Axial slice 90 of 133 of a chest CT (slice 1 is the lowest), reconstructed with the STANDARD kernel at 120 kVp; 2.50 mm slice thickness and 320 mm image width.
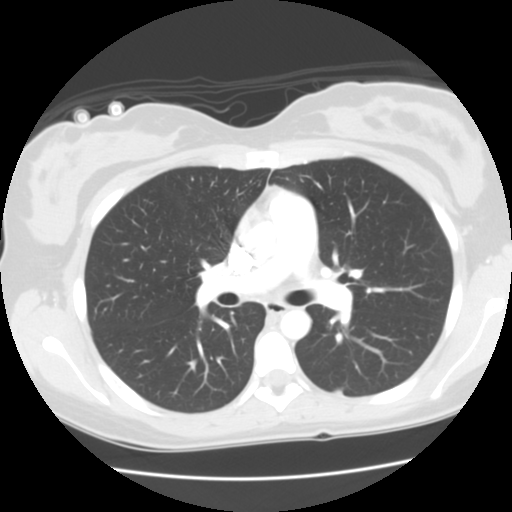
This slice carries no reader outline of a nodule 3 mm or larger.